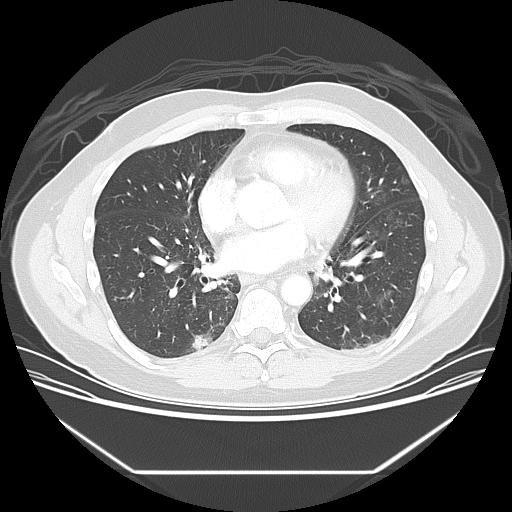
Axial chest CT slice 70 of 133 (counted from the lowest slice); tube voltage 120 kVp, convolution kernel LUNG; slices 2.50 mm thick, image width 400 mm.
Pulmonary nodule at left=192, top=334, right=212, bottom=351 (box = the union of the readers' outlines on this slice), outlined by three of the four readers; longest diameter on this slice 12.0–17.3 mm across the three outlines. The readers' ratings, as ranges where they differ, for the whole nodule: texture from 3/5 (part-solid) to 5/5 (solid) across the three readers; margin from 2/5 to 4/5 across the three readers; sphericity from 3/5 (ovoid) to 4/5 across the three readers; calcification absent from all three readers; internal structure soft tissue from all three readers; subtlety rated between 4 and 5 out of 5 by the three readers; malignancy likelihood from 3/5 to 4/5 across the three readers. Scale key (1–5): texture non-solid→solid, margin indistinct→circumscribed, sphericity linear→round, subtlety extremely subtle→obvious, malignancy likelihood highly unlikely→highly suspicious of cancer. Box edges are in pixels from the top-left corner of the image.